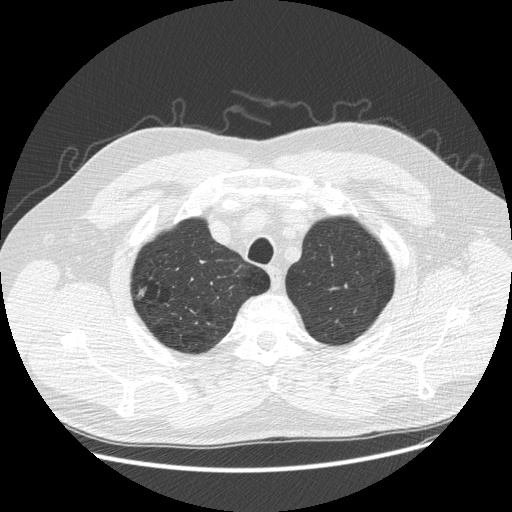
Axial slice 414 of 481 of a chest CT (slice 1 is the lowest), reconstructed with the STANDARD kernel at 120 kVp; 1.25 mm slice thickness and 380 mm image width.
Pulmonary nodule, outlined by two of the four readers, one of them on this slice. Box on this slice left=137, top=287, right=146, bottom=299, the one reader's outline on this slice; longest diameter on this slice 11.1 mm. Ratings, by the readers' most common answer with dissent counted, for the whole nodule: texture 1/5 (non-solid) from both readers; margin split among the readers: 1/5 (indistinct) (one), 2/5 (one); sphericity split among the readers: 3/5 (ovoid) (one), 5/5 (round) (one); calcification absent, both readers agreeing; internal structure soft tissue, both readers agreeing; subtlety split among the readers: 1/5 (one), 2/5 (one); malignancy likelihood split among the readers: 2/5 (one), 4/5 (one). Scale key (1–5): texture non-solid→solid, margin indistinct→circumscribed, sphericity linear→round, subtlety extremely subtle→obvious, malignancy likelihood highly unlikely→highly suspicious of cancer. Box edges are in pixels from the top-left corner of the image.